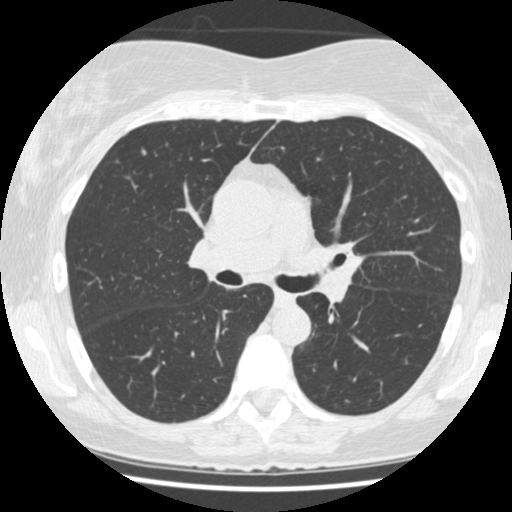
Axial slice 277 of 477 of a chest CT (slice 1 is the lowest), reconstructed with the STANDARD kernel at 120 kVp; 1.25 mm slice thickness and 320 mm image width.
Pulmonary nodule outlined by two of the four readers; box left=141, top=149, right=147, bottom=155 (the union of the readers' outlines on this slice); longest diameter on this slice 3.6–4.5 mm across the two outlines. The readers' ratings, as ranges where they differ, for the whole nodule: texture 5/5 (solid) from both readers; margin from 3/5 to 4/5 across the two readers; sphericity from 4/5 to 5/5 (round) across the two readers; calcification absent from both readers; internal structure soft tissue, both readers agreeing; subtlety 1–2/5 (the readers disagree); malignancy likelihood 1–2/5 (the readers disagree). Scale key (1–5): texture non-solid→solid, margin indistinct→circumscribed, sphericity linear→round, subtlety extremely subtle→obvious, malignancy likelihood highly unlikely→highly suspicious of cancer. Box edges are in pixels from the top-left corner of the image.